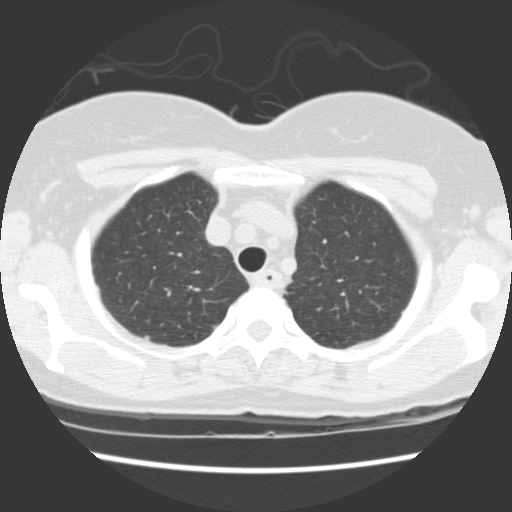
This is axial slice 112 of 140 (slice 1 is the lowest) of a chest CT; the image is 310 mm wide and the slice is 2.50 mm thick. Pulmonary nodule outlined by one of the four readers; box left=144, top=335, right=150, bottom=340 (that reader's outline on this slice); longest diameter on this slice 4.1 mm. Ratings by that reader, for the whole nodule: texture 5/5 (solid); margin 5/5 (circumscribed); sphericity 4/5; calcification absent; internal structure soft tissue; subtlety 5/5; malignancy likelihood 2/5. Scale key (1–5): texture non-solid→solid, margin indistinct→circumscribed, sphericity linear→round, subtlety extremely subtle→obvious, malignancy likelihood highly unlikely→highly suspicious of cancer. Box edges are in pixels from the top-left corner of the image.
Tube voltage 120 kVp; convolution kernel STANDARD.